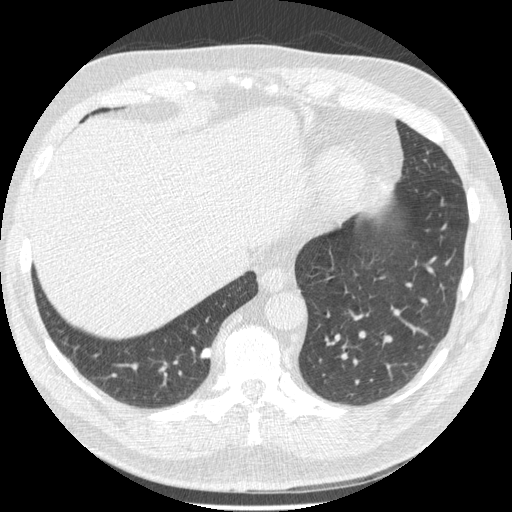
Slice 163/557 of a chest CT, counting up from the lowest; image width 360 mm, slice thickness 1.25 mm. Pulmonary nodule, outlined by all four readers. Box on this slice left=199, top=348, right=211, bottom=358, the union of the readers' outlines on this slice; the four outlines give a longest diameter on this slice between 6.6 and 9.8 mm. The readers' ratings, as ranges where they differ, for the whole nodule: texture 5/5 (solid) from all four readers; margin from 2/5 to 5/5 (circumscribed) across the four readers; sphericity from 4/5 to 5/5 (round) across the four readers; calcification: solid calcification (two), absent (one), central calcification (one); internal structure soft tissue, all four readers agreeing; subtlety 3–5/5 (the readers disagree); malignancy likelihood 1–4/5 (the readers disagree). Scale key (1–5): texture non-solid→solid, margin indistinct→circumscribed, sphericity linear→round, subtlety extremely subtle→obvious, malignancy likelihood highly unlikely→highly suspicious of cancer. Box edges are in pixels from the top-left corner of the image.
Tube voltage 120 kVp; convolution kernel STANDARD.